One axial slice (143 of 308, counting up from the lowest) of a chest CT acquired at 120 kVp with the B45f kernel; the image is 360 mm wide and the slice is 1.00 mm thick.
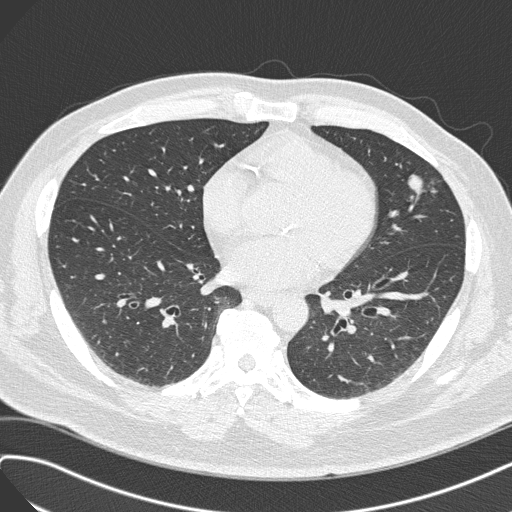
Pulmonary nodule, outlined by all four readers. Box on this slice left=407, top=173, right=426, bottom=201, the union of the readers' outlines on this slice; longest diameter on this slice 17.2 mm on average over the four outlines (15.4–19.2 mm). The readers' prevailing ratings and who disagreed, for the whole nodule: texture 5/5 (solid) from all four readers; margin split among the readers: 4/5 (two), 5/5 (circumscribed) (two); sphericity split among the readers: 3/5 (ovoid) (two), 5/5 (round) (two); calcification absent, all four readers agreeing; internal structure soft tissue, all four readers agreeing; subtlety 5/5 from all four readers; malignancy likelihood 3/5 by two of four readers; the rest gave 4/5 (one), 5/5 (one). Scale key (1–5): texture non-solid→solid, margin indistinct→circumscribed, sphericity linear→round, subtlety extremely subtle→obvious, malignancy likelihood highly unlikely→highly suspicious of cancer. Box edges are in pixels from the top-left corner of the image.